Axial slice 60 of 280 of a chest CT (slice 1 is the lowest), reconstructed with the D kernel at 140 kVp; 1.00 mm slice thickness and 410 mm image width.
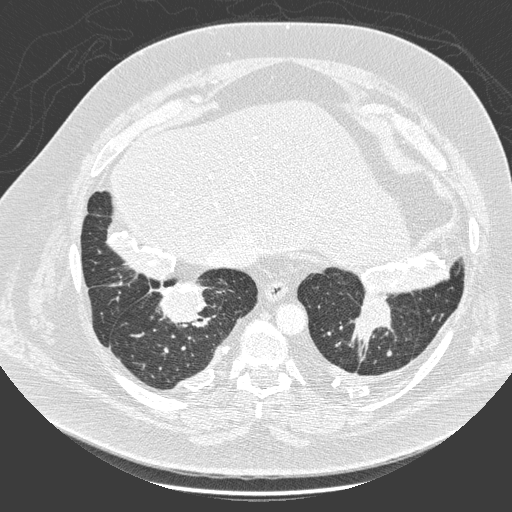
Pulmonary nodule outlined by one of the four readers; box left=158, top=275, right=206, bottom=326 (that reader's outline on this slice); longest diameter on this slice 44.4 mm. Ratings by that reader, for the whole nodule: texture 5/5 (solid); margin 4/5; sphericity 5/5 (round); calcification non-central calcification; internal structure soft tissue; subtlety 5/5; malignancy likelihood 5/5. Scale key (1–5): texture non-solid→solid, margin indistinct→circumscribed, sphericity linear→round, subtlety extremely subtle→obvious, malignancy likelihood highly unlikely→highly suspicious of cancer. Box edges are in pixels from the top-left corner of the image.